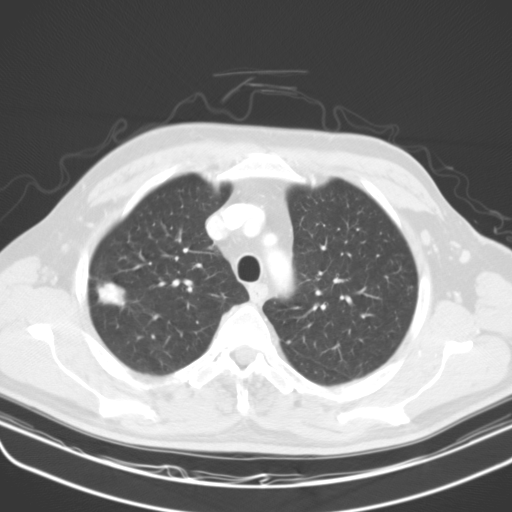
Axial slice 110 of 134 of a chest CT (slice 1 is the lowest), reconstructed with the B31s kernel at 130 kVp; 3.00 mm slice thickness and 366 mm image width.
Pulmonary nodule, outlined by all four readers. Box on this slice left=95, top=281, right=127, bottom=310, the union of the readers' outlines on this slice; median longest diameter on this slice 25.1 mm (readers' outlines 23.8–26.8 mm). Ratings, median across the readers with their spread, for the whole nodule: median texture 4.5/5 (readers ranged 4/5 to 5/5 (solid)); margin 3.5/5 at the median of four readers, spread 3/5 to 5/5 (circumscribed); median sphericity 3/5 (ovoid) (readers ranged 3/5 (ovoid) to 4/5); calcification: absent (three), central calcification (one); internal structure soft tissue, all four readers agreeing; subtlety 5/5 from all four readers; malignancy likelihood 3/5 at the median of four readers, spread 1–5. Scale key (1–5): texture non-solid→solid, margin indistinct→circumscribed, sphericity linear→round, subtlety extremely subtle→obvious, malignancy likelihood highly unlikely→highly suspicious of cancer. Box edges are in pixels from the top-left corner of the image.